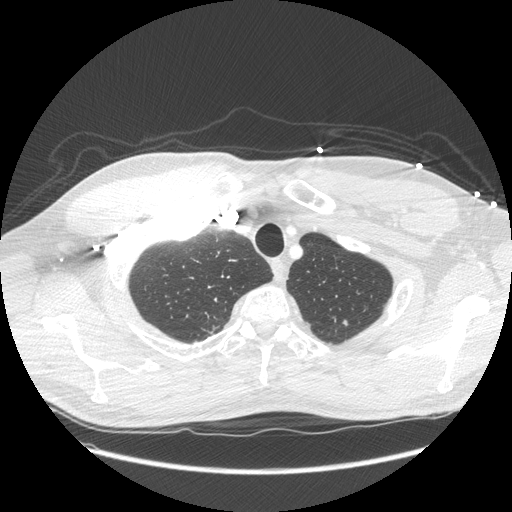
Axial chest CT slice 227 of 261 (counted from the lowest slice); tube voltage 120 kVp, convolution kernel STANDARD; slices 1.25 mm thick, image width 400 mm.
Pulmonary nodule at left=342, top=320, right=348, bottom=326 (box = that reader's outline on this slice), outlined by one of the four readers; longest diameter on this slice 5.6 mm. That reader's ratings, for the whole nodule: texture 5/5 (solid); margin 4/5; sphericity 4/5; calcification absent; internal structure soft tissue; subtlety 2/5; malignancy likelihood 2/5. Scale key (1–5): texture non-solid→solid, margin indistinct→circumscribed, sphericity linear→round, subtlety extremely subtle→obvious, malignancy likelihood highly unlikely→highly suspicious of cancer. Box edges are in pixels from the top-left corner of the image.